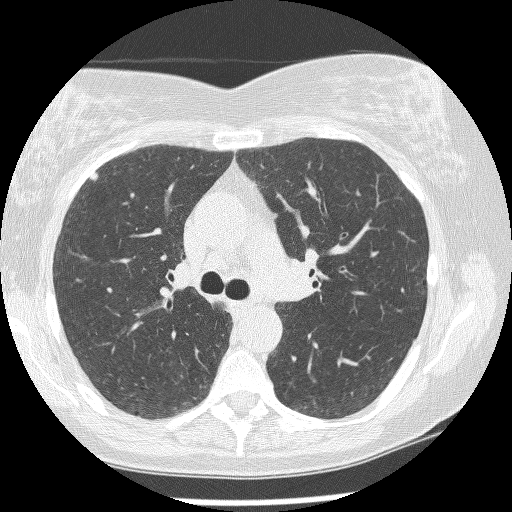
Axial chest CT slice 188 of 270 (counted from the lowest slice); tube voltage 120 kVp, convolution kernel BONE; slices 1.25 mm thick, image width 309 mm.
Pulmonary nodule, outlined by all four readers. Box on this slice left=89, top=171, right=99, bottom=181, the union of the readers' outlines on this slice; longest diameter on this slice 4.6–6.2 mm across the four outlines. Ratings across the readers, for the whole nodule: texture from 4/5 to 5/5 (solid) across the four readers; margin from 4/5 to 5/5 (circumscribed) across the four readers; sphericity from 3/5 (ovoid) to 5/5 (round) across the four readers; calcification absent from all four readers; internal structure soft tissue, all four readers agreeing; subtlety from 3/5 to 4/5 across the four readers; malignancy likelihood rated between 3 and 4 out of 5 by the four readers. Scale key (1–5): texture non-solid→solid, margin indistinct→circumscribed, sphericity linear→round, subtlety extremely subtle→obvious, malignancy likelihood highly unlikely→highly suspicious of cancer. Box edges are in pixels from the top-left corner of the image.